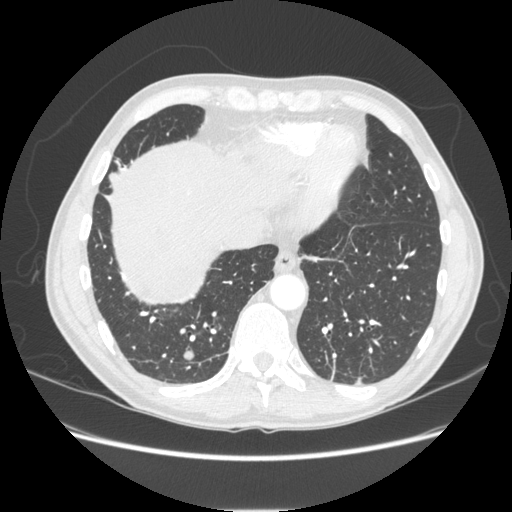
Axial chest CT slice 69 of 253 (counted from the lowest slice); 1.25 mm thick, image width 380 mm. Pulmonary nodule outlined by all four readers; box left=183, top=350, right=196, bottom=361 (the union of the readers' outlines on this slice); longest diameter on this slice 9.1 mm on average over the four outlines (8.5–9.9 mm). Ratings, by the readers' most common answer with dissent counted, for the whole nodule: texture 5/5 (solid), all four readers agreeing; margin 5/5 (circumscribed) from all four readers; most readers (three of four) put sphericity at 5/5 (round), others 4/5 (one); calcification absent from all four readers; internal structure soft tissue, all four readers agreeing; subtlety 5/5 by two of four readers; the rest gave 3/5 (one), 4/5 (one); malignancy likelihood split among the readers: 2/5 (one), 3/5 (one), 4/5 (one), 5/5 (one). Scale key (1–5): texture non-solid→solid, margin indistinct→circumscribed, sphericity linear→round, subtlety extremely subtle→obvious, malignancy likelihood highly unlikely→highly suspicious of cancer. Box edges are in pixels from the top-left corner of the image.
Scan settings: 120 kVp, STANDARD reconstruction kernel.